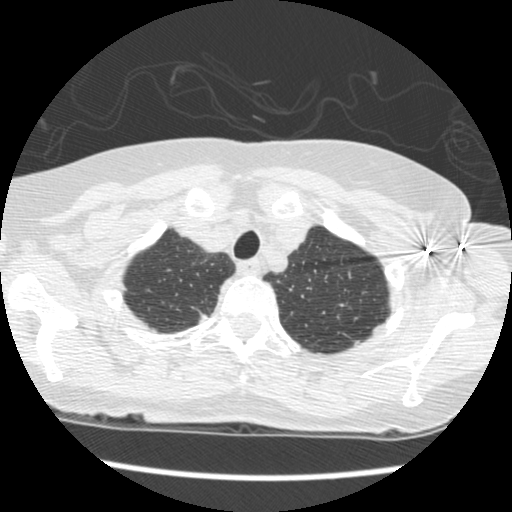
Chest CT, axial plane, 120 kVp, kernel STANDARD. Slice 404/461 from the bottom of the scan; thickness 1.25 mm; image width 300 mm.
Pulmonary nodule at left=120, top=284, right=125, bottom=291 (box = that reader's outline on this slice), outlined by one of the four readers; longest diameter on this slice 4.7 mm. Ratings by that reader, for the whole nodule: texture 5/5 (solid); margin 5/5 (circumscribed); sphericity 4/5; calcification absent; internal structure soft tissue; subtlety 5/5; malignancy likelihood 4/5. Scale key (1–5): texture non-solid→solid, margin indistinct→circumscribed, sphericity linear→round, subtlety extremely subtle→obvious, malignancy likelihood highly unlikely→highly suspicious of cancer. Box edges are in pixels from the top-left corner of the image.